Axial slice 332 of 583 of a chest CT (slice 1 is the lowest), reconstructed with the STANDARD kernel at 120 kVp; 1.25 mm slice thickness and 360 mm image width.
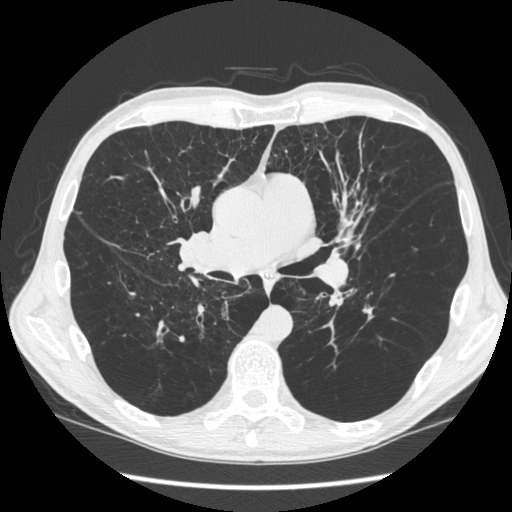
Pulmonary nodule outlined by two of the four readers, one of them on this slice; box left=363, top=307, right=373, bottom=319 (the one reader's outline on this slice); longest diameter on this slice 9.4 mm. Ratings, median across the readers with their spread, for the whole nodule: texture 5/5 (solid), both readers agreeing; margin 2.5/5 at the median of two readers, spread 1/5 (indistinct) to 4/5; sphericity 1.5/5 at the median of two readers, spread 1/5 (linear) to 2/5; calcification absent from both readers; internal structure soft tissue from both readers; subtlety 5/5 from both readers; malignancy likelihood 2.5/5 at the median of two readers, spread 2–3. Scale key (1–5): texture non-solid→solid, margin indistinct→circumscribed, sphericity linear→round, subtlety extremely subtle→obvious, malignancy likelihood highly unlikely→highly suspicious of cancer. Box edges are in pixels from the top-left corner of the image.